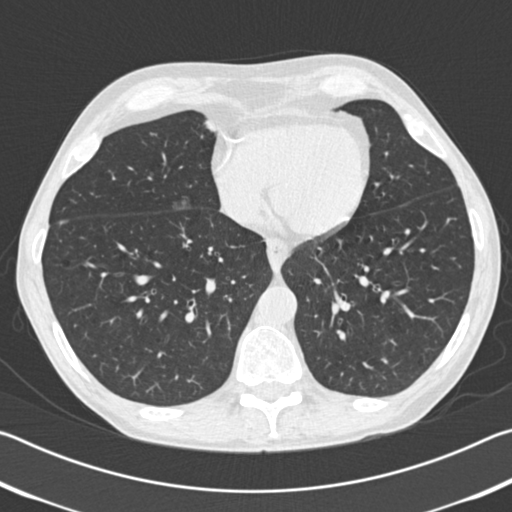
This is axial slice 66 of 192 (slice 1 is the lowest) of a chest CT; the image is 340 mm wide and the slice is 2.00 mm thick. Pulmonary nodule at left=173, top=197, right=192, bottom=211 (box = that reader's outline on this slice), outlined by one of the four readers; longest diameter on this slice 13.1 mm. Ratings by that reader, for the whole nodule: texture 1/5 (non-solid); margin 2/5; sphericity 4/5; calcification absent; internal structure soft tissue; subtlety 2/5; malignancy likelihood 2/5. Scale key (1–5): texture non-solid→solid, margin indistinct→circumscribed, sphericity linear→round, subtlety extremely subtle→obvious, malignancy likelihood highly unlikely→highly suspicious of cancer. Box edges are in pixels from the top-left corner of the image.
Acquired at 120 kVp and reconstructed with the B30f kernel.